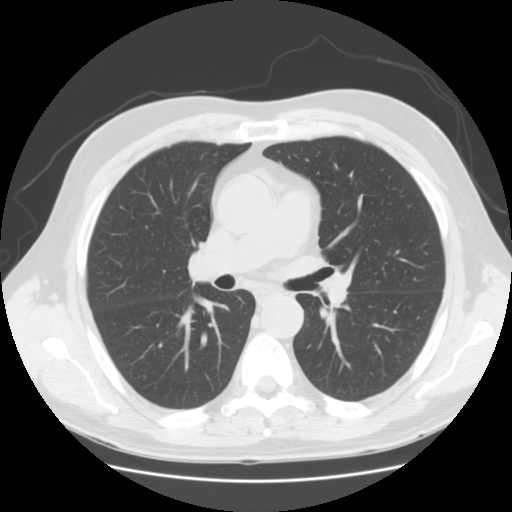
Axial slice 79 of 133 of a chest CT (slice 1 is the lowest), reconstructed with the STANDARD kernel at 120 kVp; 2.50 mm slice thickness and 360 mm image width.
No nodule 3 mm or larger was outlined here by any reader.